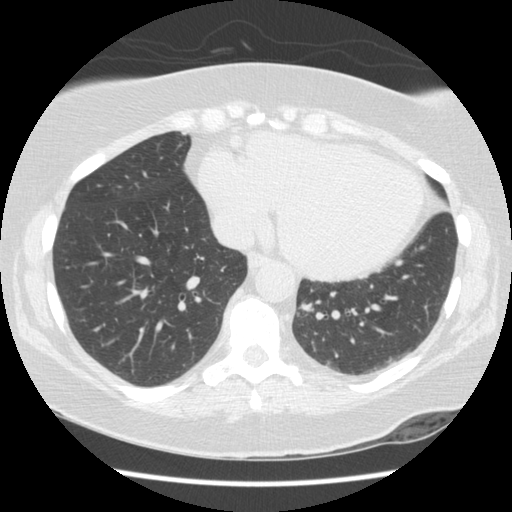
One axial slice (54 of 154, counting up from the lowest) of a chest CT acquired at 120 kVp with the STANDARD kernel; the image is 330 mm wide and the slice is 2.50 mm thick.
Pulmonary nodule outlined by one of the four readers; box left=300, top=304, right=313, bottom=311 (that reader's outline on this slice); longest diameter on this slice 8.8 mm. That reader's ratings, for the whole nodule: texture 4/5; margin 3/5; sphericity 2/5; calcification absent; internal structure soft tissue; subtlety 4/5; malignancy likelihood 1/5. Scale key (1–5): texture non-solid→solid, margin indistinct→circumscribed, sphericity linear→round, subtlety extremely subtle→obvious, malignancy likelihood highly unlikely→highly suspicious of cancer. Box edges are in pixels from the top-left corner of the image.